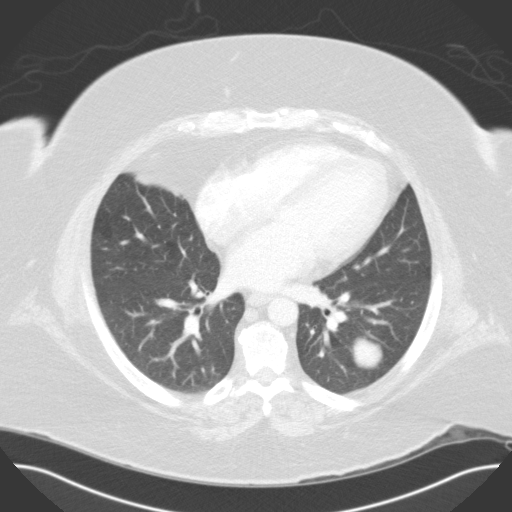
One axial slice (70 of 117, counting up from the lowest) of a chest CT acquired at 120 kVp with the B31f kernel; the image is 399 mm wide and the slice is 3.00 mm thick.
Pulmonary nodule outlined by two of the four readers; box left=351, top=336, right=383, bottom=368 (the union of the readers' outlines on this slice); longest diameter on this slice 28.0 mm on average over the two outlines (27.7–28.3 mm). Ratings, by the readers' most common answer with dissent counted, for the whole nodule: texture 5/5 (solid) from both readers; margin 5/5 (circumscribed), both readers agreeing; sphericity 5/5 (round) from both readers; calcification split among the readers: laminated calcification (one), absent (one); internal structure soft tissue, both readers agreeing; subtlety 5/5 from both readers; malignancy likelihood split among the readers: 2/5 (one), 3/5 (one). Scale key (1–5): texture non-solid→solid, margin indistinct→circumscribed, sphericity linear→round, subtlety extremely subtle→obvious, malignancy likelihood highly unlikely→highly suspicious of cancer. Box edges are in pixels from the top-left corner of the image.